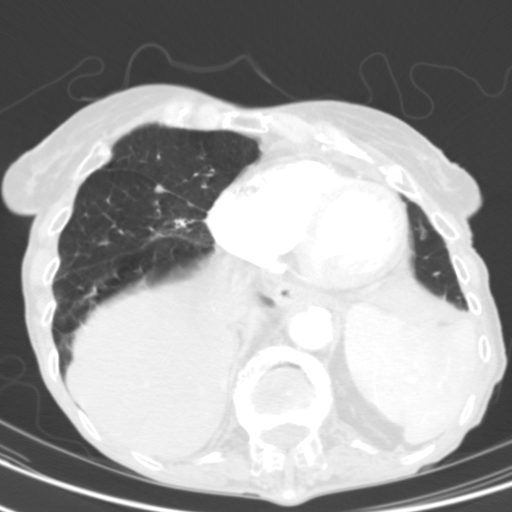
Slice 31/104 of a chest CT, counting up from the lowest; image width 272 mm, slice thickness 3.00 mm. Pulmonary nodule at left=155, top=184, right=164, bottom=192 (box = the union of the readers' outlines on this slice), outlined by two of the four readers; the two outlines give a longest diameter on this slice of 5.2 mm. The readers' ratings, as ranges where they differ, for the whole nodule: texture 5/5 (solid) from both readers; margin from 4/5 to 5/5 (circumscribed) across the two readers; sphericity from 2/5 to 5/5 (round) across the two readers; calcification absent, both readers agreeing; internal structure soft tissue, both readers agreeing; subtlety 4–5/5 (the readers disagree); malignancy likelihood rated between 1 and 3 out of 5 by the two readers. Scale key (1–5): texture non-solid→solid, margin indistinct→circumscribed, sphericity linear→round, subtlety extremely subtle→obvious, malignancy likelihood highly unlikely→highly suspicious of cancer. Box edges are in pixels from the top-left corner of the image.
Acquired at 130 kVp and reconstructed with the B31s kernel.